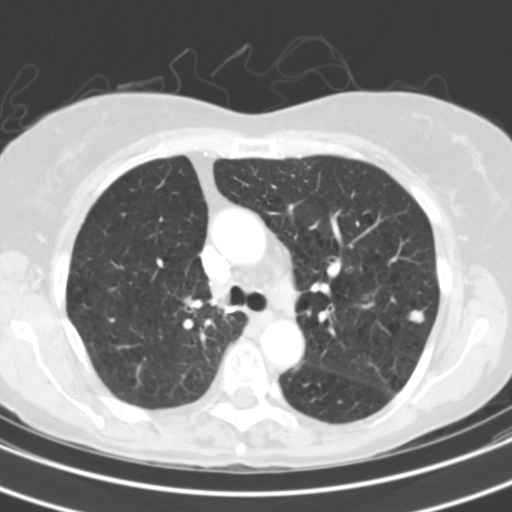
Axial chest CT slice 75 of 111 (counted from the lowest slice); tube voltage 130 kVp, convolution kernel B31s; slices 3.00 mm thick, image width 294 mm.
Pulmonary nodule at left=407, top=309, right=425, bottom=324 (box = the union of the readers' outlines on this slice), outlined by three of the four readers; median longest diameter on this slice 9.8 mm (readers' outlines 9.3–10.6 mm). Ratings, median across the readers with their spread, for the whole nodule: texture 5/5 (solid) from all three readers; margin 4/5 at the median of three readers, spread 3/5 to 5/5 (circumscribed); sphericity 4/5, all three readers agreeing; calcification absent from all three readers; internal structure soft tissue from all three readers; subtlety 5/5 at the median of three readers, spread 4–5; malignancy likelihood 4/5 at the median of three readers, spread 2–5. Scale key (1–5): texture non-solid→solid, margin indistinct→circumscribed, sphericity linear→round, subtlety extremely subtle→obvious, malignancy likelihood highly unlikely→highly suspicious of cancer. Box edges are in pixels from the top-left corner of the image.